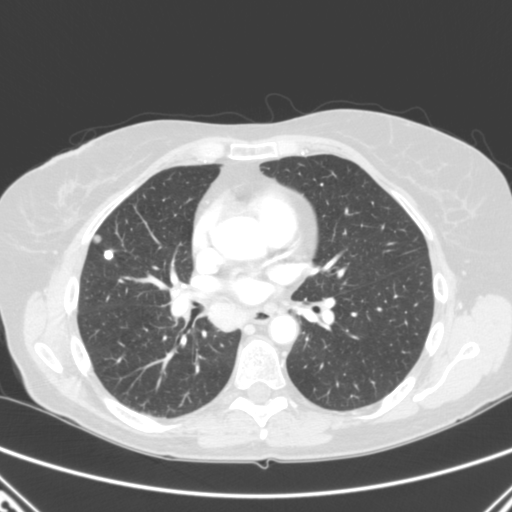
This is axial slice 145 of 280 (slice 1 is the lowest) of a chest CT; the image is 346 mm wide and the slice is 2.00 mm thick. Two pulmonary nodules are outlined on this slice; from the image's left to its right: (1) Pulmonary nodule at left=92, top=234, right=102, bottom=244 (box = the union of the readers' outlines on this slice), outlined by all four readers; median longest diameter on this slice 7.0 mm (readers' outlines 6.4–7.2 mm). Ratings, median across the readers with their spread, for the whole nodule: median texture 5/5 (solid) (readers ranged 4/5 to 5/5 (solid)); median margin 5/5 (circumscribed) (readers ranged 4/5 to 5/5 (circumscribed)); sphericity 4/5 at the median of four readers, spread 3/5 (ovoid) to 5/5 (round); calcification absent, all four readers agreeing; internal structure soft tissue from all four readers; median subtlety 4.5/5 (readers ranged 4–5); median malignancy likelihood 4/5 (readers ranged 3–4). (2) Pulmonary nodule, outlined by all four readers. Box on this slice left=103, top=250, right=115, bottom=260, the union of the readers' outlines on this slice; median longest diameter on this slice 7.4 mm (readers' outlines 5.8–7.6 mm). Ratings, median across the readers with their spread, for the whole nodule: texture 5/5 (solid) from all four readers; margin 4.5/5 at the median of four readers, spread 4/5 to 5/5 (circumscribed); median sphericity 4/5 (readers ranged 3/5 (ovoid) to 5/5 (round)); calcification: solid calcification (three), central calcification (one); internal structure soft tissue from all four readers; subtlety 5/5, all four readers agreeing; malignancy likelihood 1/5 from all four readers. Scale key (1–5): texture non-solid→solid, margin indistinct→circumscribed, sphericity linear→round, subtlety extremely subtle→obvious, malignancy likelihood highly unlikely→highly suspicious of cancer. Box edges are in pixels from the top-left corner of the image.
Scan settings: 120 kVp, B reconstruction kernel.